Axial chest CT slice 178 of 280 (counted from the lowest slice); tube voltage 140 kVp, convolution kernel D; slices 1.00 mm thick, image width 410 mm.
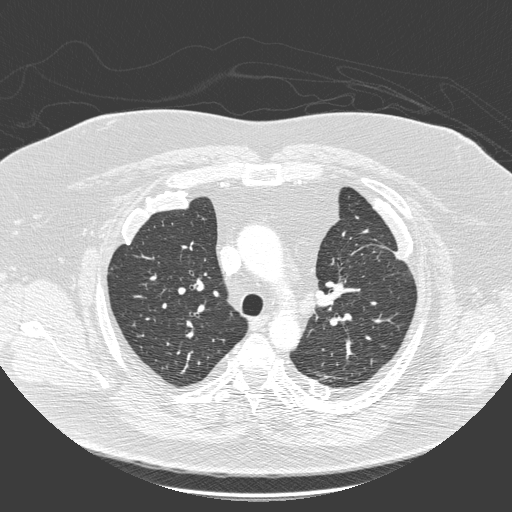
This slice carries no reader outline of a nodule 3 mm or larger.